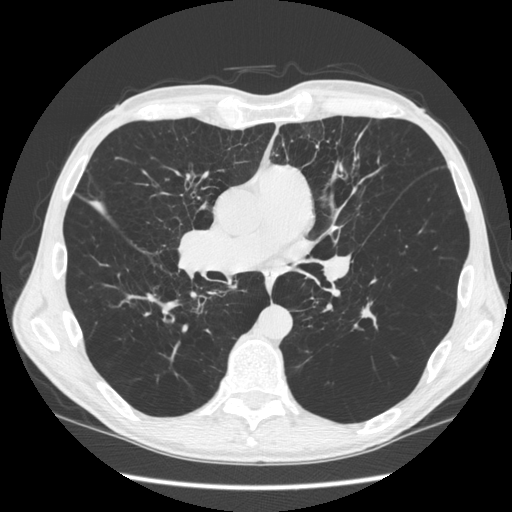
This is axial slice 318 of 583 (slice 1 is the lowest) of a chest CT; the image is 360 mm wide and the slice is 1.25 mm thick. Pulmonary nodule, outlined by two of the four readers. Box on this slice left=361, top=302, right=377, bottom=328, the union of the readers' outlines on this slice; median longest diameter on this slice 15.1 mm (readers' outlines 11.4–18.8 mm). Ratings, median across the readers with their spread, for the whole nodule: texture 5/5 (solid) from both readers; margin 2.5/5 at the median of two readers, spread 1/5 (indistinct) to 4/5; median sphericity 1.5/5 (readers ranged 1/5 (linear) to 2/5); calcification absent, both readers agreeing; internal structure soft tissue, both readers agreeing; subtlety 5/5, both readers agreeing; malignancy likelihood 2.5/5 at the median of two readers, spread 2–3. Scale key (1–5): texture non-solid→solid, margin indistinct→circumscribed, sphericity linear→round, subtlety extremely subtle→obvious, malignancy likelihood highly unlikely→highly suspicious of cancer. Box edges are in pixels from the top-left corner of the image.
Scan settings: 120 kVp, STANDARD reconstruction kernel.